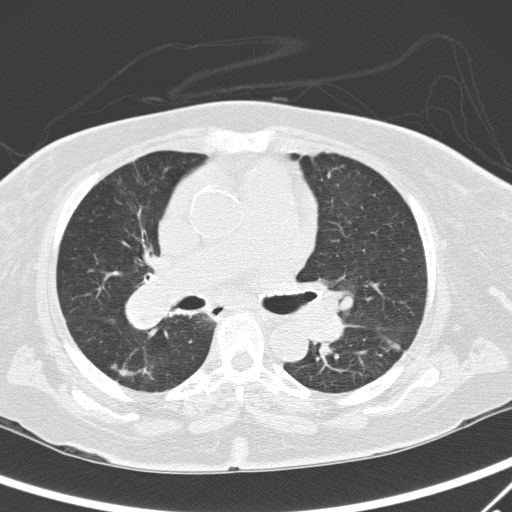
Chest CT, axial plane, 120 kVp, kernel D. Slice 171/295 from the bottom of the scan; thickness 2.00 mm; image width 349 mm.
Pulmonary nodule, outlined by one of the four readers. Box on this slice left=111, top=363, right=155, bottom=383, that reader's outline on this slice; longest diameter on this slice 31.7 mm. Ratings by that reader, for the whole nodule: texture 4/5; margin 1/5 (indistinct); sphericity 3/5 (ovoid); calcification absent; internal structure soft tissue; subtlety 5/5; malignancy likelihood 5/5. Scale key (1–5): texture non-solid→solid, margin indistinct→circumscribed, sphericity linear→round, subtlety extremely subtle→obvious, malignancy likelihood highly unlikely→highly suspicious of cancer. Box edges are in pixels from the top-left corner of the image.